Axial chest CT slice 269 of 506 (counted from the lowest slice); tube voltage 120 kVp, convolution kernel B30f; slices 0.75 mm thick, image width 358 mm.
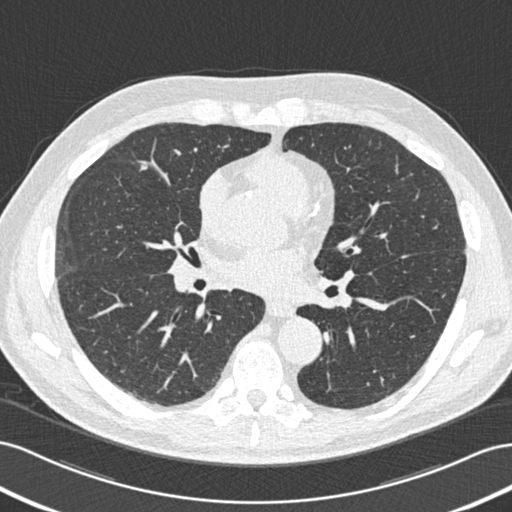
Pulmonary nodule at left=140, top=164, right=146, bottom=170 (box = that reader's outline on this slice), outlined by one of the four readers; longest diameter on this slice 5.5 mm. That reader's ratings, for the whole nodule: texture 5/5 (solid); margin 4/5; sphericity 4/5; calcification absent; internal structure soft tissue; subtlety 3/5; malignancy likelihood 3/5. Scale key (1–5): texture non-solid→solid, margin indistinct→circumscribed, sphericity linear→round, subtlety extremely subtle→obvious, malignancy likelihood highly unlikely→highly suspicious of cancer. Box edges are in pixels from the top-left corner of the image.